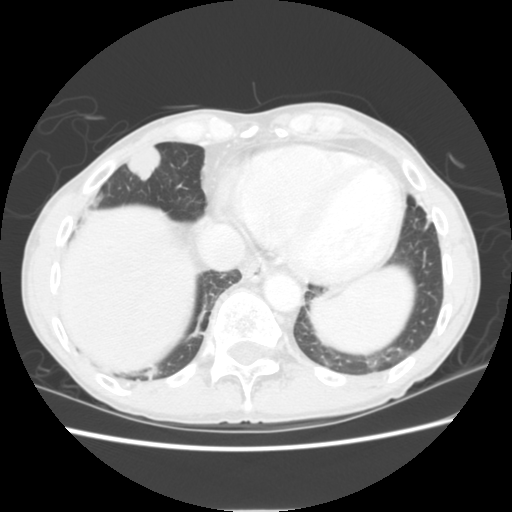
Axial slice 52 of 255 of a chest CT (slice 1 is the lowest), reconstructed with the STANDARD kernel at 120 kVp; 2.50 mm slice thickness and 340 mm image width.
Pulmonary nodule at left=125, top=145, right=162, bottom=182 (box = the union of the readers' outlines on this slice), outlined by all four readers; median longest diameter on this slice 23.8 mm (readers' outlines 23.5–26.8 mm). Ratings, median across the readers with their spread, for the whole nodule: texture 5/5 (solid), all four readers agreeing; margin 4.5/5 at the median of four readers, spread 4/5 to 5/5 (circumscribed); median sphericity 4/5 (readers ranged 3/5 (ovoid) to 5/5 (round)); calcification absent, all four readers agreeing; internal structure soft tissue from all four readers; subtlety 5/5 from all four readers; malignancy likelihood 5/5 at the median of four readers, spread 3–5. Scale key (1–5): texture non-solid→solid, margin indistinct→circumscribed, sphericity linear→round, subtlety extremely subtle→obvious, malignancy likelihood highly unlikely→highly suspicious of cancer. Box edges are in pixels from the top-left corner of the image.